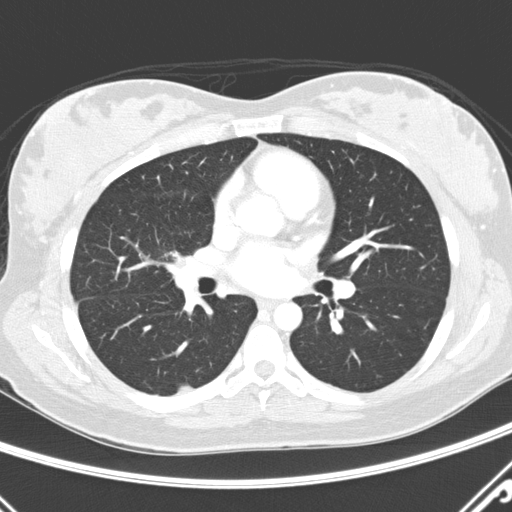
Axial chest CT slice 161 of 290 (counted from the lowest slice); tube voltage 120 kVp, convolution kernel D; slices 2.00 mm thick, image width 332 mm.
Pulmonary nodule outlined by one of the four readers; box left=177, top=383, right=194, bottom=393 (that reader's outline on this slice); longest diameter on this slice 11.5 mm. That reader's ratings, for the whole nodule: texture 4/5; margin 4/5; sphericity 3/5 (ovoid); calcification absent; internal structure soft tissue; subtlety 5/5; malignancy likelihood 3/5. Scale key (1–5): texture non-solid→solid, margin indistinct→circumscribed, sphericity linear→round, subtlety extremely subtle→obvious, malignancy likelihood highly unlikely→highly suspicious of cancer. Box edges are in pixels from the top-left corner of the image.